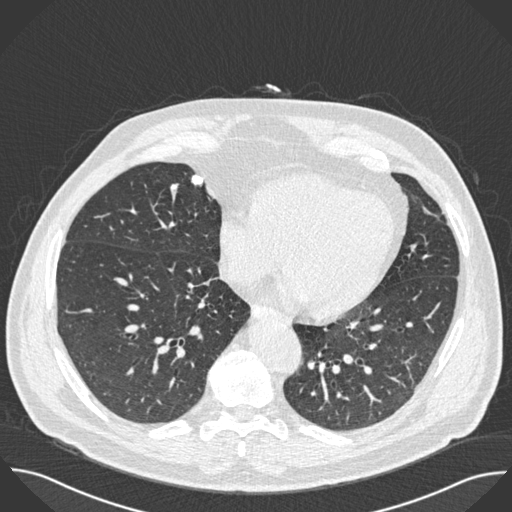
Axial slice 218 of 493 of a chest CT (slice 1 is the lowest), reconstructed with the B30f kernel at 120 kVp; 0.75 mm slice thickness and 390 mm image width.
Pulmonary nodule outlined by all four readers; box left=191, top=174, right=204, bottom=186 (the union of the readers' outlines on this slice); longest diameter on this slice 9.9 mm on average over the four outlines (8.7–10.8 mm). The readers' prevailing ratings and who disagreed, for the whole nodule: texture 5/5 (solid), all four readers agreeing; margin 5/5 (circumscribed) from all four readers; sphericity 4/5 by three of four readers; the rest gave 3/5 (ovoid) (one); calcification solid calcification by three of four readers, central calcification (one); internal structure soft tissue, all four readers agreeing; subtlety split among the readers: 4/5 (two), 5/5 (two); malignancy likelihood 1/5, all four readers agreeing. Scale key (1–5): texture non-solid→solid, margin indistinct→circumscribed, sphericity linear→round, subtlety extremely subtle→obvious, malignancy likelihood highly unlikely→highly suspicious of cancer. Box edges are in pixels from the top-left corner of the image.